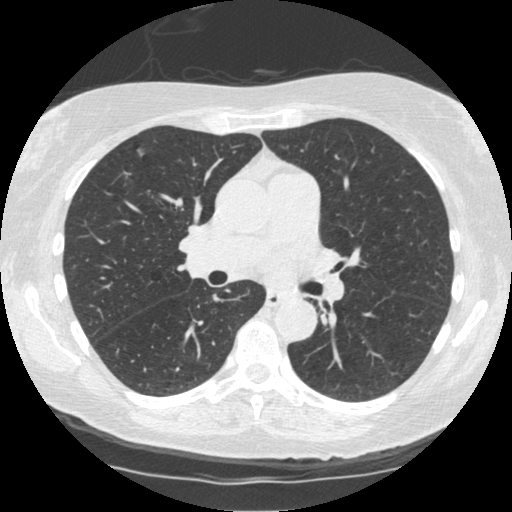
Chest CT, axial plane, 120 kVp, kernel STANDARD. Slice 276/519 from the bottom of the scan; thickness 1.25 mm; image width 330 mm.
Pulmonary nodule, outlined by all four readers. Box on this slice left=137, top=148, right=145, bottom=157, the union of the readers' outlines on this slice; longest diameter on this slice 5.9 mm on average over the four outlines (5.2–6.1 mm). The readers' prevailing ratings and who disagreed, for the whole nodule: texture 5/5 (solid), all four readers agreeing; margin split among the readers: 4/5 (two), 5/5 (circumscribed) (two); sphericity 3/5 (ovoid) by two of four readers; the rest gave 4/5 (one), 5/5 (round) (one); calcification absent from all four readers; internal structure soft tissue from all four readers; most readers (three of four) put subtlety at 5/5, others 4/5 (one); most readers (three of four) put malignancy likelihood at 3/5, others 2/5 (one). Scale key (1–5): texture non-solid→solid, margin indistinct→circumscribed, sphericity linear→round, subtlety extremely subtle→obvious, malignancy likelihood highly unlikely→highly suspicious of cancer. Box edges are in pixels from the top-left corner of the image.